Axial slice 181 of 462 of a chest CT (slice 1 is the lowest), reconstructed with the STANDARD kernel at 120 kVp; 1.25 mm slice thickness and 380 mm image width.
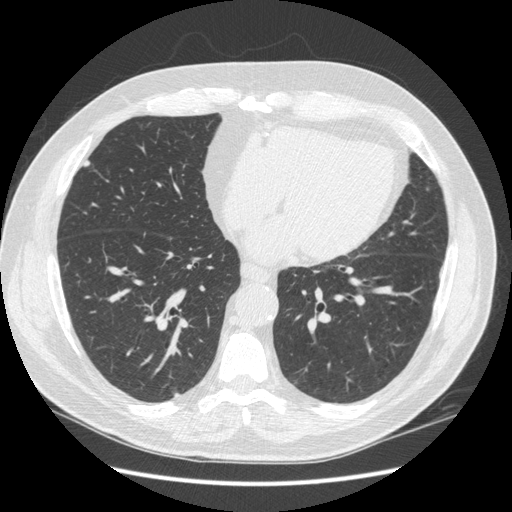
Pulmonary nodule at left=83, top=161, right=90, bottom=168 (box = the union of the readers' outlines on this slice), outlined by all four readers; longest diameter on this slice 5.4–6.8 mm across the four outlines. Ratings across the readers, for the whole nodule: texture 5/5 (solid) from all four readers; margin from 4/5 to 5/5 (circumscribed) across the four readers; sphericity from 2/5 to 5/5 (round) across the four readers; calcification absent, all four readers agreeing; internal structure soft tissue from all four readers; subtlety from 3/5 to 4/5 across the four readers; malignancy likelihood 1–3/5 (the readers disagree). Scale key (1–5): texture non-solid→solid, margin indistinct→circumscribed, sphericity linear→round, subtlety extremely subtle→obvious, malignancy likelihood highly unlikely→highly suspicious of cancer. Box edges are in pixels from the top-left corner of the image.